Chest CT, axial plane, 120 kVp, kernel BONE. Slice 143/244 from the bottom of the scan; thickness 1.25 mm; image width 373 mm.
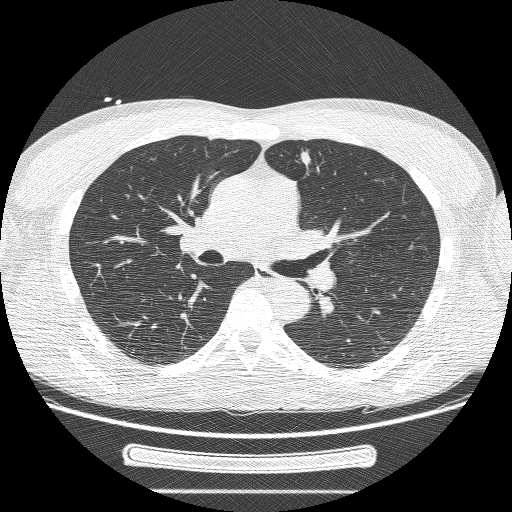
Pulmonary nodule, outlined by three of the four readers, two of them on this slice. Box on this slice left=300, top=149, right=312, bottom=168, the union of the readers' outlines on this slice; the two outlines give a longest diameter on this slice between 9.5 and 14.0 mm. Ratings across the readers, for the whole nodule: texture from 3/5 (part-solid) to 5/5 (solid) across the three readers; margin from 1/5 (indistinct) to 3/5 across the three readers; sphericity from 2/5 to 4/5 across the three readers; calcification absent from all three readers; internal structure soft tissue from all three readers; subtlety 5/5, all three readers agreeing; malignancy likelihood 3–5/5 (the readers disagree). Scale key (1–5): texture non-solid→solid, margin indistinct→circumscribed, sphericity linear→round, subtlety extremely subtle→obvious, malignancy likelihood highly unlikely→highly suspicious of cancer. Box edges are in pixels from the top-left corner of the image.